Axial slice 99 of 268 of a chest CT (slice 1 is the lowest), reconstructed with the BONE kernel at 120 kVp; 1.25 mm slice thickness and 380 mm image width.
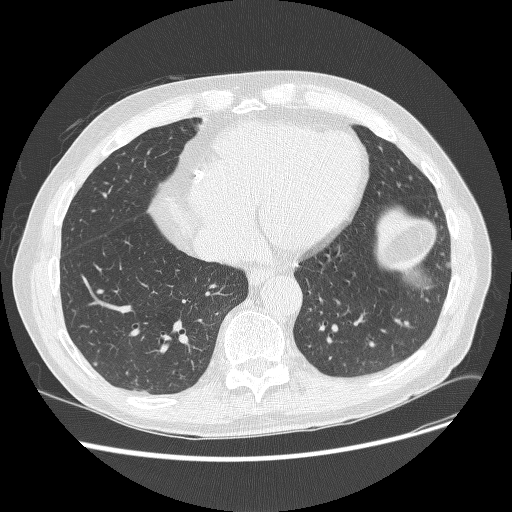
Pulmonary nodule, outlined by three of the four readers, two of them on this slice. Box on this slice left=444, top=261, right=451, bottom=268, the union of the readers' outlines on this slice; median longest diameter on this slice 5.7 mm (readers' outlines 5.4–6.0 mm). Ratings, median across the readers with their spread, for the whole nodule: median texture 5/5 (solid) (readers ranged 4/5 to 5/5 (solid)); median margin 5/5 (circumscribed) (readers ranged 2/5 to 5/5 (circumscribed)); sphericity 5/5 (round) at the median of three readers, spread 3/5 (ovoid) to 5/5 (round); calcification absent from all three readers; internal structure soft tissue, all three readers agreeing; subtlety 4/5 at the median of three readers, spread 3–4; median malignancy likelihood 3/5 (readers ranged 2–3). Scale key (1–5): texture non-solid→solid, margin indistinct→circumscribed, sphericity linear→round, subtlety extremely subtle→obvious, malignancy likelihood highly unlikely→highly suspicious of cancer. Box edges are in pixels from the top-left corner of the image.